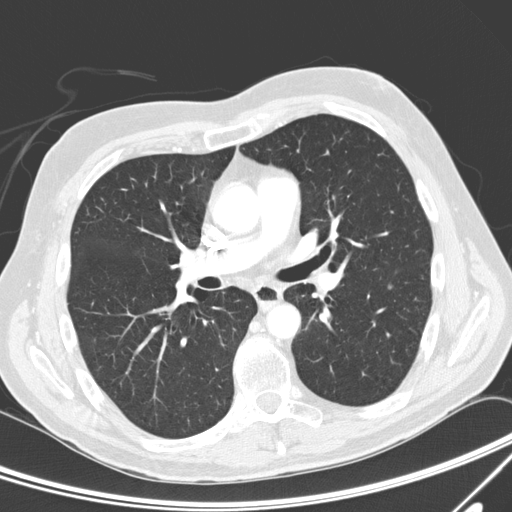
Axial chest CT slice 150 of 300 (counted from the lowest slice); tube voltage 120 kVp, convolution kernel D; slices 2.00 mm thick, image width 347 mm.
Pulmonary nodule at left=387, top=284, right=394, bottom=290 (box = the union of the readers' outlines on this slice), outlined by all four readers; median longest diameter on this slice 4.4 mm (readers' outlines 4.0–5.2 mm). Median ratings and the readers' spread, for the whole nodule: texture 5/5 (solid) from all four readers; margin 5/5 (circumscribed), all four readers agreeing; sphericity 4/5 at the median of four readers, spread 4/5 to 5/5 (round); calcification: solid calcification (three), absent (one); internal structure soft tissue from all four readers; subtlety 5/5 at the median of four readers, spread 4–5; median malignancy likelihood 1/5 (readers ranged 1–2). Scale key (1–5): texture non-solid→solid, margin indistinct→circumscribed, sphericity linear→round, subtlety extremely subtle→obvious, malignancy likelihood highly unlikely→highly suspicious of cancer. Box edges are in pixels from the top-left corner of the image.